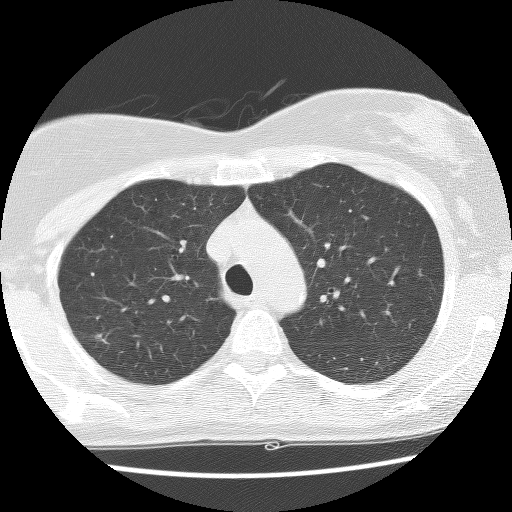
Axial chest CT slice 94 of 127 (counted from the lowest slice); 2.50 mm thick, image width 300 mm. Pulmonary nodule at left=95, top=333, right=110, bottom=345 (box = the union of the readers' outlines on this slice), outlined by two of the four readers; longest diameter on this slice 7.9 mm on average over the two outlines (5.9–10.0 mm). The readers' prevailing ratings and who disagreed, for the whole nodule: texture 3/5 (part-solid), both readers agreeing; margin 1/5 (indistinct), both readers agreeing; sphericity 2/5 from both readers; calcification absent, both readers agreeing; internal structure soft tissue, both readers agreeing; subtlety 4/5 from both readers; malignancy likelihood 3/5 from both readers. Scale key (1–5): texture non-solid→solid, margin indistinct→circumscribed, sphericity linear→round, subtlety extremely subtle→obvious, malignancy likelihood highly unlikely→highly suspicious of cancer. Box edges are in pixels from the top-left corner of the image.
Tube voltage 140 kVp; convolution kernel BONE.